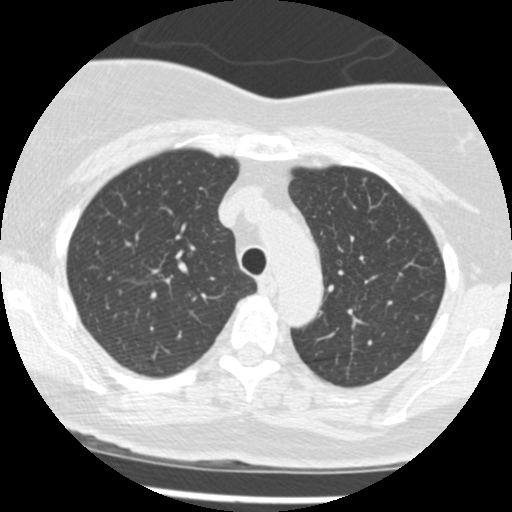
This is axial slice 338 of 433 (slice 1 is the lowest) of a chest CT; the image is 280 mm wide and the slice is 1.25 mm thick. Pulmonary nodule outlined by one of the four readers; box left=362, top=178, right=367, bottom=182 (that reader's outline on this slice); longest diameter on this slice 3.5 mm. That reader's ratings, for the whole nodule: texture 5/5 (solid); margin 5/5 (circumscribed); sphericity 4/5; calcification solid calcification; internal structure soft tissue; subtlety 5/5; malignancy likelihood 3/5. Scale key (1–5): texture non-solid→solid, margin indistinct→circumscribed, sphericity linear→round, subtlety extremely subtle→obvious, malignancy likelihood highly unlikely→highly suspicious of cancer. Box edges are in pixels from the top-left corner of the image.
Acquired at 120 kVp and reconstructed with the STANDARD kernel.